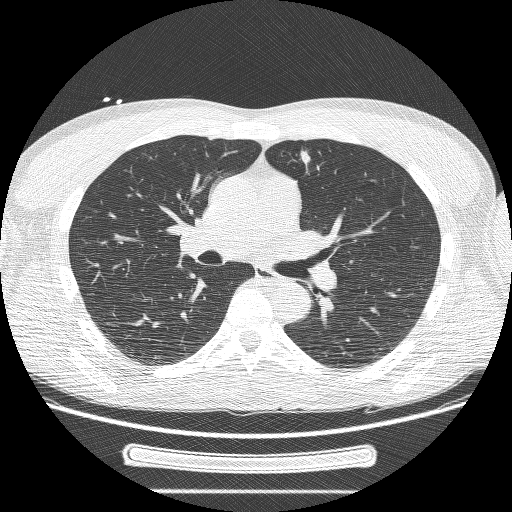
One axial slice (142 of 244, counting up from the lowest) of a chest CT acquired at 120 kVp with the BONE kernel; the image is 373 mm wide and the slice is 1.25 mm thick.
Pulmonary nodule at left=298, top=150, right=312, bottom=165 (box = the union of the readers' outlines on this slice), outlined by three of the four readers, two of them on this slice; longest diameter on this slice 9.1–11.8 mm across the two outlines. The readers' ratings, as ranges where they differ, for the whole nodule: texture from 3/5 (part-solid) to 5/5 (solid) across the three readers; margin from 1/5 (indistinct) to 3/5 across the three readers; sphericity from 2/5 to 4/5 across the three readers; calcification absent from all three readers; internal structure soft tissue from all three readers; subtlety 5/5 from all three readers; malignancy likelihood rated between 3 and 5 out of 5 by the three readers. Scale key (1–5): texture non-solid→solid, margin indistinct→circumscribed, sphericity linear→round, subtlety extremely subtle→obvious, malignancy likelihood highly unlikely→highly suspicious of cancer. Box edges are in pixels from the top-left corner of the image.